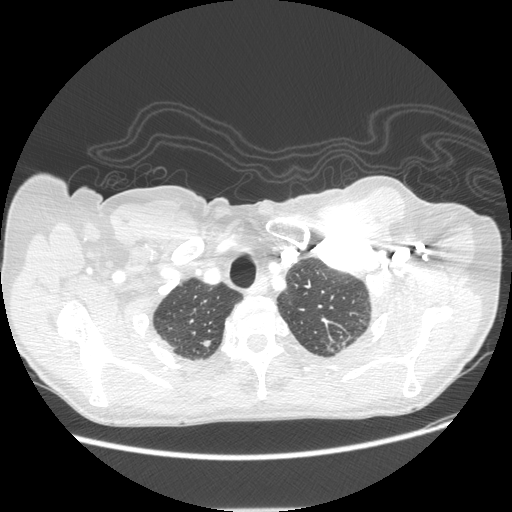
This is axial slice 194 of 232 (slice 1 is the lowest) of a chest CT; the image is 380 mm wide and the slice is 1.25 mm thick. Pulmonary nodule outlined by all four readers; box left=201, top=340, right=211, bottom=347 (the union of the readers' outlines on this slice); longest diameter on this slice 6.8–8.0 mm across the four outlines. The readers' ratings, as ranges where they differ, for the whole nodule: texture 5/5 (solid) from all four readers; margin from 3/5 to 5/5 (circumscribed) across the four readers; sphericity from 4/5 to 5/5 (round) across the four readers; calcification absent, all four readers agreeing; internal structure soft tissue, all four readers agreeing; subtlety 2–4/5 (the readers disagree); malignancy likelihood 2–3/5 (the readers disagree). Scale key (1–5): texture non-solid→solid, margin indistinct→circumscribed, sphericity linear→round, subtlety extremely subtle→obvious, malignancy likelihood highly unlikely→highly suspicious of cancer. Box edges are in pixels from the top-left corner of the image.
Acquired at 120 kVp and reconstructed with the STANDARD kernel.